Axial slice 172 of 426 of a chest CT (slice 1 is the lowest), reconstructed with the STANDARD kernel at 120 kVp; 1.25 mm slice thickness and 280 mm image width.
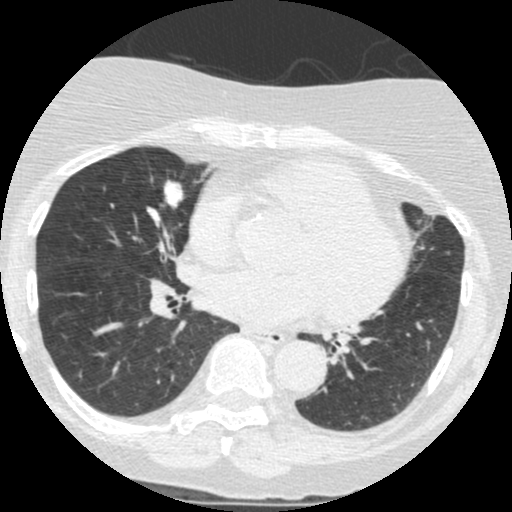
Pulmonary nodule, outlined by all four readers. Box on this slice left=163, top=178, right=184, bottom=208, the union of the readers' outlines on this slice; longest diameter on this slice 16.6 mm on average over the four outlines (15.3–17.5 mm). Ratings, by the readers' most common answer with dissent counted, for the whole nodule: texture 5/5 (solid) by three of four readers; the rest gave 4/5 (one); margin split among the readers: 2/5 (one), 3/5 (one), 4/5 (one), 5/5 (circumscribed) (one); sphericity 4/5 by two of four readers; the rest gave 3/5 (ovoid) (one), 5/5 (round) (one); calcification absent by three of four readers, non-central calcification (one); internal structure soft tissue from all four readers; subtlety 5/5 by two of four readers; the rest gave 3/5 (one), 4/5 (one); malignancy likelihood 4/5 by two of four readers; the rest gave 2/5 (one), 3/5 (one). Scale key (1–5): texture non-solid→solid, margin indistinct→circumscribed, sphericity linear→round, subtlety extremely subtle→obvious, malignancy likelihood highly unlikely→highly suspicious of cancer. Box edges are in pixels from the top-left corner of the image.